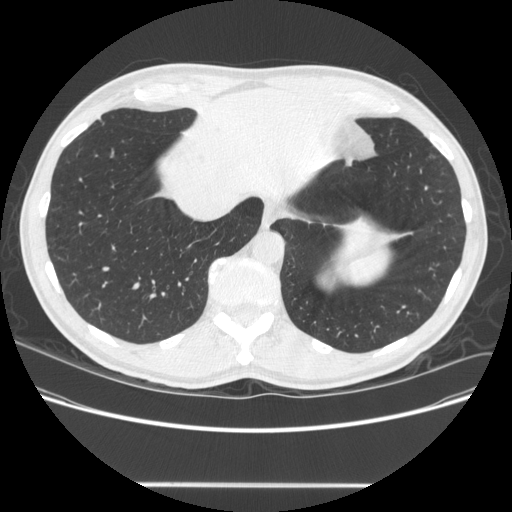
Slice 124/567 of a chest CT, counting up from the lowest; image width 380 mm, slice thickness 1.25 mm. Pulmonary nodule outlined by all four readers, two of them on this slice; box left=425, top=186, right=428, bottom=190 (the union of the readers' outlines on this slice); longest diameter on this slice 3.2 mm on average over the two outlines (3.1–3.3 mm). Ratings, by the readers' most common answer with dissent counted, for the whole nodule: texture 5/5 (solid), all four readers agreeing; margin split among the readers: 4/5 (two), 5/5 (circumscribed) (two); most readers (three of four) put sphericity at 3/5 (ovoid), others 2/5 (one); calcification absent by three of four readers, solid calcification (one); internal structure soft tissue from all four readers; subtlety 4/5 by three of four readers; the rest gave 3/5 (one); malignancy likelihood 2/5 by two of four readers; the rest gave 1/5 (one), 3/5 (one). Scale key (1–5): texture non-solid→solid, margin indistinct→circumscribed, sphericity linear→round, subtlety extremely subtle→obvious, malignancy likelihood highly unlikely→highly suspicious of cancer. Box edges are in pixels from the top-left corner of the image.
Tube voltage 120 kVp; convolution kernel STANDARD.